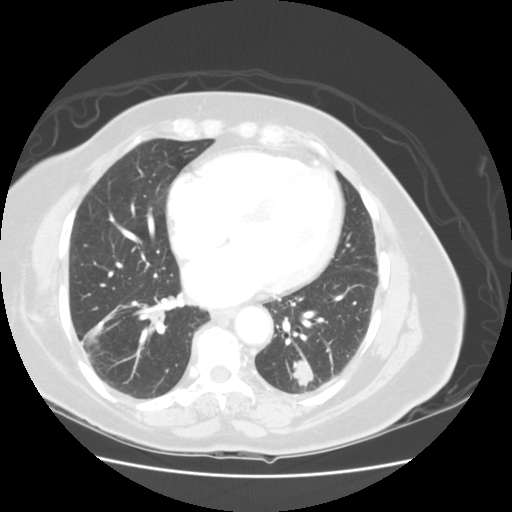
Axial slice 44 of 114 of a chest CT (slice 1 is the lowest), reconstructed with the STANDARD kernel at 120 kVp; 2.50 mm slice thickness and 360 mm image width.
Pulmonary nodule at left=292, top=359, right=313, bottom=387 (box = the union of the readers' outlines on this slice), outlined by three of the four readers; longest diameter on this slice 19.6–20.8 mm across the three outlines. The readers' ratings, as ranges where they differ, for the whole nodule: texture 5/5 (solid) from all three readers; margin from 4/5 to 5/5 (circumscribed) across the three readers; sphericity 3/5 (ovoid), all three readers agreeing; calcification absent from all three readers; internal structure soft tissue from all three readers; subtlety 5/5, all three readers agreeing; malignancy likelihood rated between 2 and 5 out of 5 by the three readers. Scale key (1–5): texture non-solid→solid, margin indistinct→circumscribed, sphericity linear→round, subtlety extremely subtle→obvious, malignancy likelihood highly unlikely→highly suspicious of cancer. Box edges are in pixels from the top-left corner of the image.